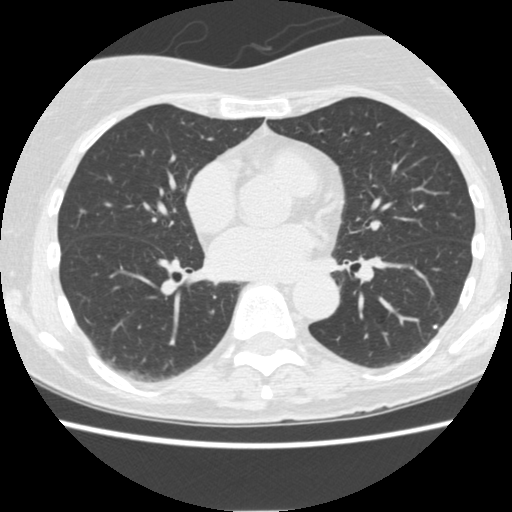
Axial chest CT slice 200 of 484 (counted from the lowest slice); tube voltage 120 kVp, convolution kernel STANDARD; slices 1.25 mm thick, image width 320 mm.
Pulmonary nodule at left=433, top=326, right=437, bottom=329 (box = that reader's outline on this slice), outlined by one of the four readers; longest diameter on this slice 2.8 mm. That reader's ratings, for the whole nodule: texture 5/5 (solid); margin 5/5 (circumscribed); sphericity 4/5; calcification solid calcification; internal structure soft tissue; subtlety 5/5; malignancy likelihood 1/5. Scale key (1–5): texture non-solid→solid, margin indistinct→circumscribed, sphericity linear→round, subtlety extremely subtle→obvious, malignancy likelihood highly unlikely→highly suspicious of cancer. Box edges are in pixels from the top-left corner of the image.